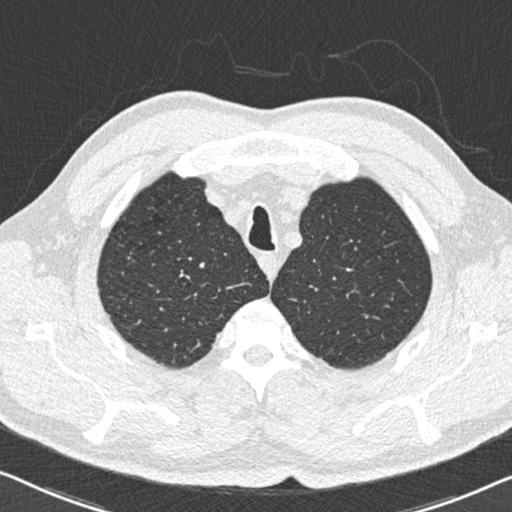
Axial chest CT slice 491 of 558 (counted from the lowest slice); 0.75 mm thick, image width 332 mm. Pulmonary nodule, outlined by all four readers, one of them on this slice. Box on this slice left=194, top=341, right=200, bottom=349, the one reader's outline on this slice; longest diameter on this slice 6.1 mm. Ratings, median across the readers with their spread, for the whole nodule: texture 5/5 (solid) at the median of four readers, spread 4/5 to 5/5 (solid); margin 4/5 at the median of four readers, spread 4/5 to 5/5 (circumscribed); median sphericity 2/5 (readers ranged 2/5 to 5/5 (round)); calcification absent from all four readers; internal structure soft tissue, all four readers agreeing; median subtlety 3.5/5 (readers ranged 3–5); malignancy likelihood 2.5/5 at the median of four readers, spread 2–3. Scale key (1–5): texture non-solid→solid, margin indistinct→circumscribed, sphericity linear→round, subtlety extremely subtle→obvious, malignancy likelihood highly unlikely→highly suspicious of cancer. Box edges are in pixels from the top-left corner of the image.
Acquired at 120 kVp and reconstructed with the B30f kernel.